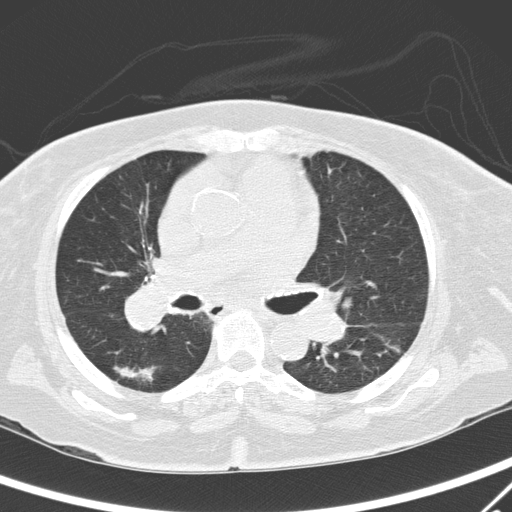
Axial chest CT slice 169 of 295 (counted from the lowest slice); 2.00 mm thick, image width 349 mm. Pulmonary nodule at left=113, top=365, right=162, bottom=386 (box = that reader's outline on this slice), outlined by one of the four readers; longest diameter on this slice 33.5 mm. That reader's ratings, for the whole nodule: texture 4/5; margin 1/5 (indistinct); sphericity 3/5 (ovoid); calcification absent; internal structure soft tissue; subtlety 5/5; malignancy likelihood 5/5. Scale key (1–5): texture non-solid→solid, margin indistinct→circumscribed, sphericity linear→round, subtlety extremely subtle→obvious, malignancy likelihood highly unlikely→highly suspicious of cancer. Box edges are in pixels from the top-left corner of the image.
Tube voltage 120 kVp; convolution kernel D.